Chest CT, axial plane, 120 kVp, kernel STANDARD. Slice 81/156 from the bottom of the scan; thickness 2.50 mm; image width 330 mm.
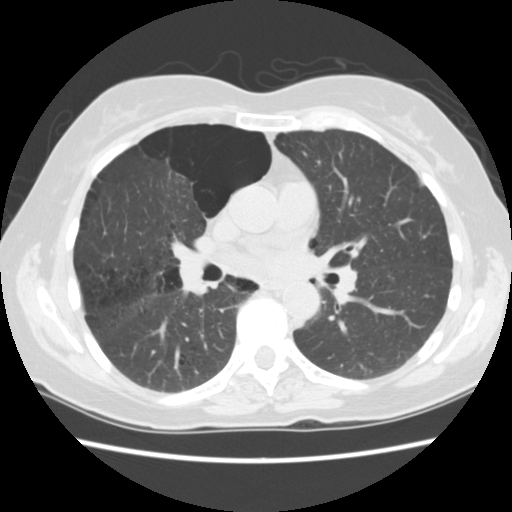
Pulmonary nodule outlined by three of the four readers, two of them on this slice; box left=418, top=178, right=424, bottom=188 (the union of the readers' outlines on this slice); longest diameter on this slice 5.9 mm on average over the two outlines (5.2–6.6 mm). Ratings, by the readers' most common answer with dissent counted, for the whole nodule: texture 5/5 (solid) from all three readers; most readers (two of three) put margin at 5/5 (circumscribed), others 4/5 (one); sphericity 3/5 (ovoid), all three readers agreeing; calcification absent, all three readers agreeing; internal structure soft tissue from all three readers; most readers (two of three) put subtlety at 5/5, others 4/5 (one); most readers (two of three) put malignancy likelihood at 2/5, others 3/5 (one). Scale key (1–5): texture non-solid→solid, margin indistinct→circumscribed, sphericity linear→round, subtlety extremely subtle→obvious, malignancy likelihood highly unlikely→highly suspicious of cancer. Box edges are in pixels from the top-left corner of the image.